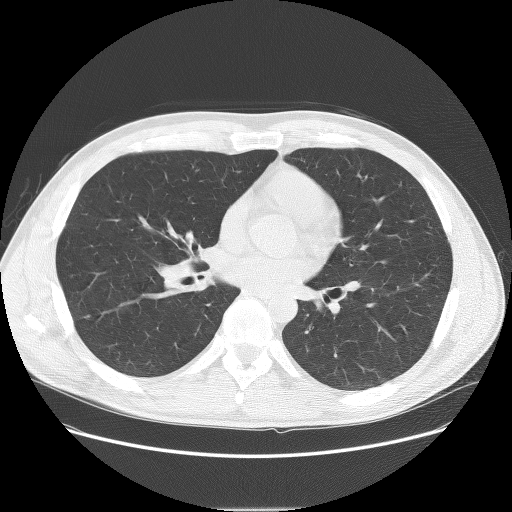
One axial slice (56 of 121, counting up from the lowest) of a chest CT acquired at 140 kVp with the BONE kernel; the image is 390 mm wide and the slice is 2.50 mm thick.
Pulmonary nodule outlined by one of the four readers; box left=83, top=315, right=90, bottom=320 (that reader's outline on this slice); longest diameter on this slice 6.1 mm. That reader's ratings, for the whole nodule: texture 4/5; margin 5/5 (circumscribed); sphericity 4/5; calcification absent; internal structure soft tissue; subtlety 3/5; malignancy likelihood 3/5. Scale key (1–5): texture non-solid→solid, margin indistinct→circumscribed, sphericity linear→round, subtlety extremely subtle→obvious, malignancy likelihood highly unlikely→highly suspicious of cancer. Box edges are in pixels from the top-left corner of the image.